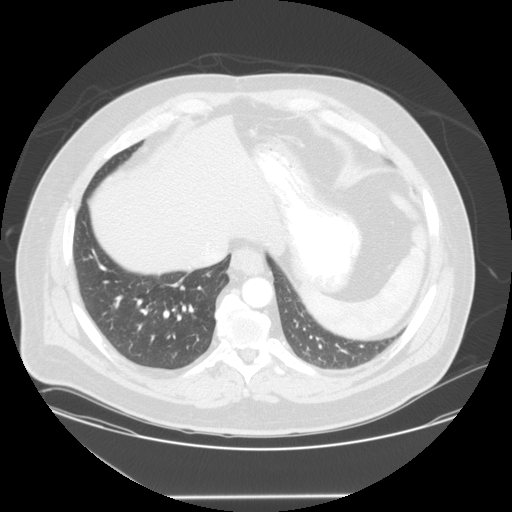
This is axial slice 53 of 127 (slice 1 is the lowest) of a chest CT; the image is 440 mm wide and the slice is 2.50 mm thick. Pulmonary nodule, outlined by all four readers, one of them on this slice. Box on this slice left=114, top=302, right=119, bottom=309, the one reader's outline on this slice; longest diameter on this slice 6.3 mm. Ratings, by the readers' most common answer with dissent counted, for the whole nodule: texture 5/5 (solid), all four readers agreeing; margin 4/5 by three of four readers; the rest gave 5/5 (circumscribed) (one); sphericity 4/5 by two of four readers; the rest gave 3/5 (ovoid) (one), 5/5 (round) (one); calcification absent, all four readers agreeing; internal structure soft tissue, all four readers agreeing; subtlety split among the readers: 4/5 (two), 5/5 (two); most readers (three of four) put malignancy likelihood at 3/5, others 4/5 (one). Scale key (1–5): texture non-solid→solid, margin indistinct→circumscribed, sphericity linear→round, subtlety extremely subtle→obvious, malignancy likelihood highly unlikely→highly suspicious of cancer. Box edges are in pixels from the top-left corner of the image.
Tube voltage 120 kVp; convolution kernel STANDARD.